Axial slice 178 of 209 of a chest CT (slice 1 is the lowest), reconstructed with the B30f kernel at 120 kVp; 2.00 mm slice thickness and 320 mm image width.
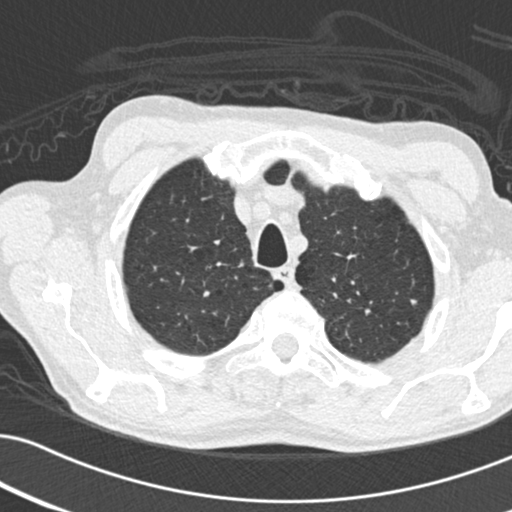
Pulmonary nodule outlined by three of the four readers; box left=410, top=299, right=418, bottom=306 (the union of the readers' outlines on this slice); median longest diameter on this slice 4.9 mm (readers' outlines 4.8–6.2 mm). Median ratings and the readers' spread, for the whole nodule: median texture 5/5 (solid) (readers ranged 4/5 to 5/5 (solid)); median margin 4/5 (readers ranged 3/5 to 5/5 (circumscribed)); median sphericity 3/5 (ovoid) (readers ranged 3/5 (ovoid) to 4/5); calcification absent from all three readers; internal structure soft tissue from all three readers; subtlety 2/5 at the median of three readers, spread 2–3; malignancy likelihood 3/5 at the median of three readers, spread 2–3. Scale key (1–5): texture non-solid→solid, margin indistinct→circumscribed, sphericity linear→round, subtlety extremely subtle→obvious, malignancy likelihood highly unlikely→highly suspicious of cancer. Box edges are in pixels from the top-left corner of the image.